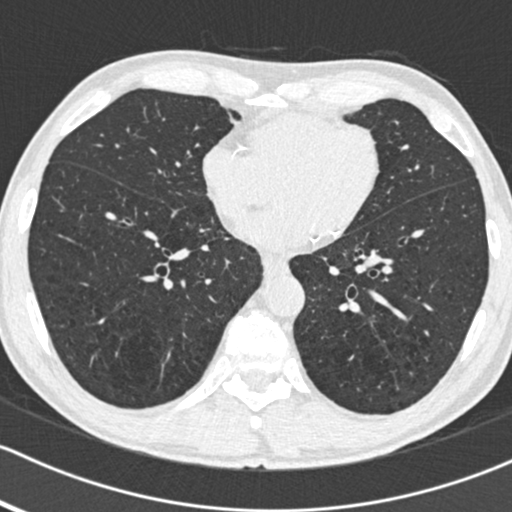
Axial chest CT slice 215 of 483 (counted from the lowest slice); 0.75 mm thick, image width 316 mm. No nodule of 3 mm or larger was outlined by any of the four readers on this slice.
Scan settings: 120 kVp, B30f reconstruction kernel.